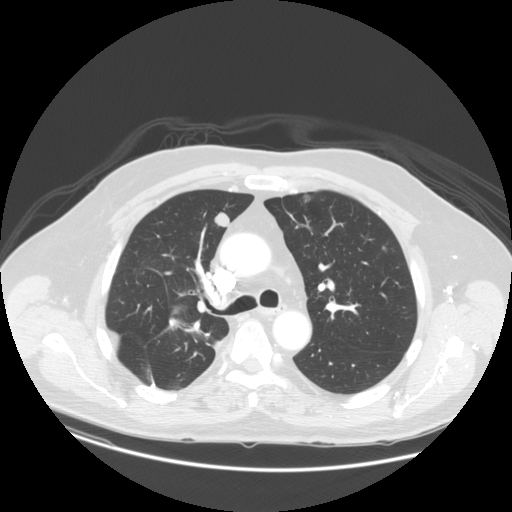
Slice 85/140 of a chest CT, counting up from the lowest; image width 420 mm, slice thickness 2.50 mm. Two pulmonary nodules are outlined on this slice; from the image's left to its right: (1) Pulmonary nodule outlined by all four readers; box left=213, top=211, right=230, bottom=228 (the union of the readers' outlines on this slice); median longest diameter on this slice 14.6 mm (readers' outlines 13.6–14.8 mm). Ratings, median across the readers with their spread, for the whole nodule: texture 5/5 (solid), all four readers agreeing; margin 5/5 (circumscribed), all four readers agreeing; median sphericity 4.5/5 (readers ranged 4/5 to 5/5 (round)); calcification absent from all four readers; internal structure soft tissue, all four readers agreeing; subtlety 4/5 at the median of four readers, spread 3–5; malignancy likelihood 3.5/5 at the median of four readers, spread 2–5. (2) Pulmonary nodule at left=302, top=194, right=311, bottom=204 (box = the union of the readers' outlines on this slice), outlined by all four readers, three of them on this slice; the three outlines give a longest diameter on this slice between 7.1 and 8.9 mm. Ratings across the readers, for the whole nodule: texture from 4/5 to 5/5 (solid) across the four readers; margin from 3/5 to 5/5 (circumscribed) across the four readers; sphericity from 2/5 to 5/5 (round) across the four readers; calcification absent, all four readers agreeing; internal structure soft tissue from all four readers; subtlety 3–4/5 (the readers disagree); malignancy likelihood rated between 2 and 4 out of 5 by the four readers. Scale key (1–5): texture non-solid→solid, margin indistinct→circumscribed, sphericity linear→round, subtlety extremely subtle→obvious, malignancy likelihood highly unlikely→highly suspicious of cancer. Box edges are in pixels from the top-left corner of the image.
Scan settings: 120 kVp, STANDARD reconstruction kernel.